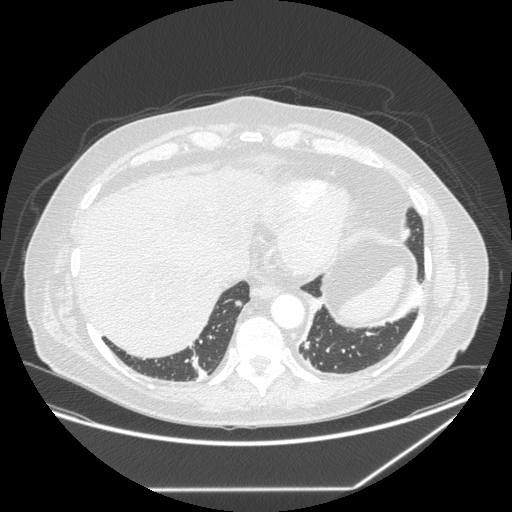
One axial slice (85 of 258, counting up from the lowest) of a chest CT acquired at 120 kVp with the STANDARD kernel; the image is 440 mm wide and the slice is 1.25 mm thick.
Pulmonary nodule, outlined by three of the four readers. Box on this slice left=235, top=300, right=242, bottom=309, the union of the readers' outlines on this slice; the three outlines give a longest diameter on this slice between 6.2 and 8.5 mm. The readers' ratings, as ranges where they differ, for the whole nodule: texture 5/5 (solid) from all three readers; margin from 4/5 to 5/5 (circumscribed) across the three readers; sphericity from 4/5 to 5/5 (round) across the three readers; calcification absent, all three readers agreeing; internal structure soft tissue from all three readers; subtlety 3–5/5 (the readers disagree); malignancy likelihood rated between 2 and 3 out of 5 by the three readers. Scale key (1–5): texture non-solid→solid, margin indistinct→circumscribed, sphericity linear→round, subtlety extremely subtle→obvious, malignancy likelihood highly unlikely→highly suspicious of cancer. Box edges are in pixels from the top-left corner of the image.